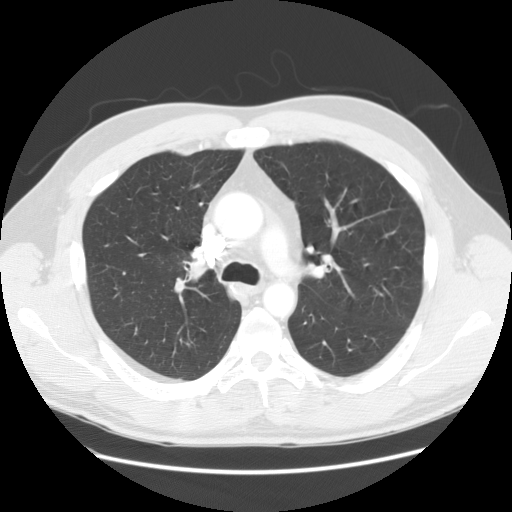
Slice 96/144 of a chest CT, counting up from the lowest; image width 380 mm, slice thickness 2.50 mm. This slice carries no reader outline of a nodule 3 mm or larger.
Acquired at 120 kVp and reconstructed with the STANDARD kernel.